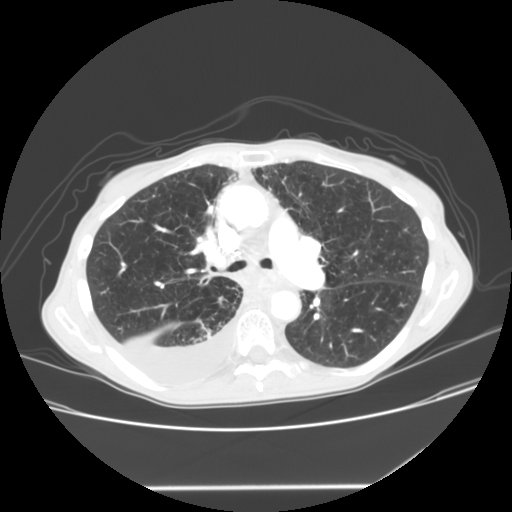
One axial slice (81 of 133, counting up from the lowest) of a chest CT acquired at 120 kVp with the STANDARD kernel; the image is 360 mm wide and the slice is 2.50 mm thick.
No nodule 3 mm or larger was outlined here by any reader.